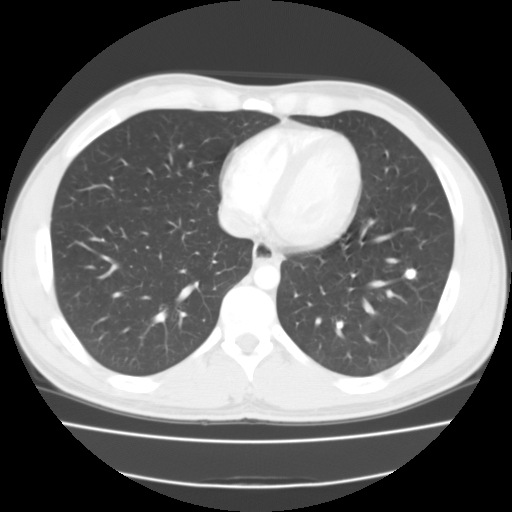
Axial chest CT slice 49 of 116 (counted from the lowest slice); tube voltage 135 kVp, convolution kernel FC01; slices 3.00 mm thick, image width 359 mm.
Pulmonary nodule at left=404, top=268, right=417, bottom=280 (box = the union of the readers' outlines on this slice), outlined by all four readers; the four outlines give a longest diameter on this slice between 9.1 and 9.5 mm. Ratings across the readers, for the whole nodule: texture 5/5 (solid) from all four readers; margin from 4/5 to 5/5 (circumscribed) across the four readers; sphericity from 4/5 to 5/5 (round) across the four readers; calcification split among the readers: central calcification (two), solid calcification (two); internal structure soft tissue, all four readers agreeing; subtlety 4–5/5 (the readers disagree); malignancy likelihood 1/5 from all four readers. Scale key (1–5): texture non-solid→solid, margin indistinct→circumscribed, sphericity linear→round, subtlety extremely subtle→obvious, malignancy likelihood highly unlikely→highly suspicious of cancer. Box edges are in pixels from the top-left corner of the image.